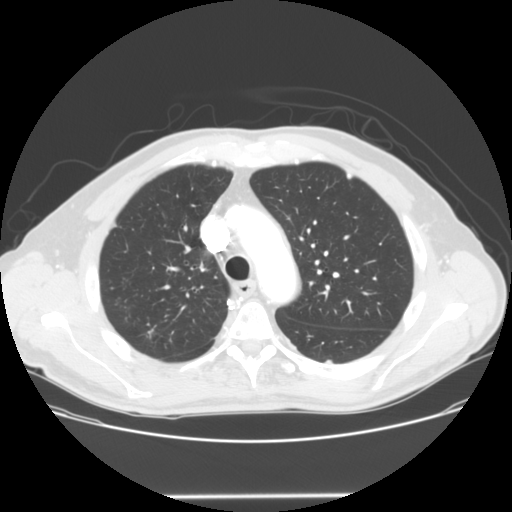
Chest CT, axial plane, 120 kVp, kernel STANDARD. Slice 96/128 from the bottom of the scan; thickness 2.50 mm; image width 380 mm.
Pulmonary nodule, outlined by one of the four readers. Box on this slice left=326, top=360, right=333, bottom=363, that reader's outline on this slice; longest diameter on this slice 5.4 mm. Ratings by that reader, for the whole nodule: texture 5/5 (solid); margin 5/5 (circumscribed); sphericity 3/5 (ovoid); calcification absent; internal structure soft tissue; subtlety 3/5; malignancy likelihood 2/5. Scale key (1–5): texture non-solid→solid, margin indistinct→circumscribed, sphericity linear→round, subtlety extremely subtle→obvious, malignancy likelihood highly unlikely→highly suspicious of cancer. Box edges are in pixels from the top-left corner of the image.